Axial chest CT slice 159 of 240 (counted from the lowest slice); tube voltage 120 kVp, convolution kernel BONE; slices 1.25 mm thick, image width 360 mm.
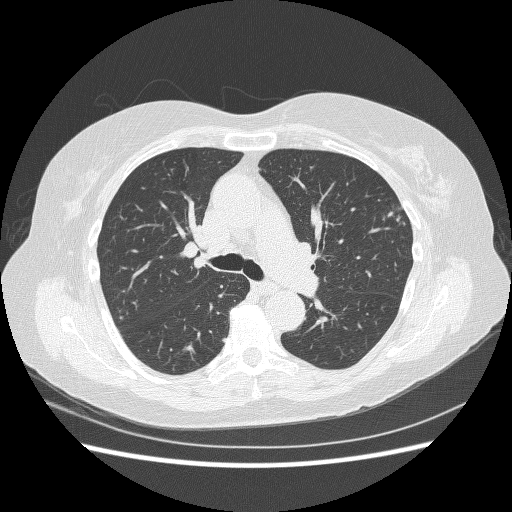
Pulmonary nodule, outlined by two of the four readers. Box on this slice left=222, top=338, right=227, bottom=343, the union of the readers' outlines on this slice; longest diameter on this slice 3.8 mm on average over the two outlines (3.5–4.1 mm). The readers' prevailing ratings and who disagreed, for the whole nodule: texture split among the readers: 4/5 (one), 5/5 (solid) (one); margin 4/5 from both readers; sphericity split among the readers: 4/5 (one), 5/5 (round) (one); calcification absent from both readers; internal structure soft tissue, both readers agreeing; subtlety split among the readers: 2/5 (one), 3/5 (one); malignancy likelihood 3/5, both readers agreeing. Scale key (1–5): texture non-solid→solid, margin indistinct→circumscribed, sphericity linear→round, subtlety extremely subtle→obvious, malignancy likelihood highly unlikely→highly suspicious of cancer. Box edges are in pixels from the top-left corner of the image.